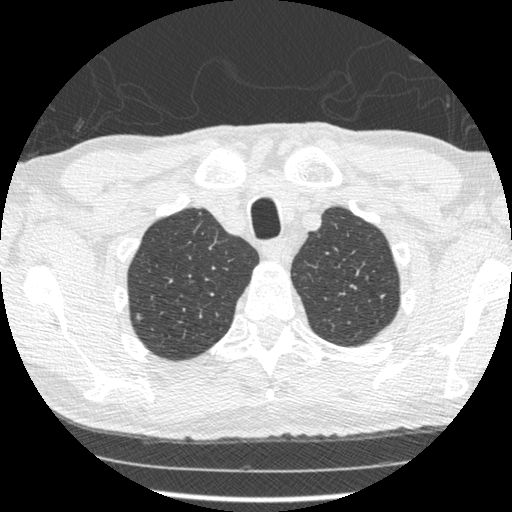
Slice 429/481 of a chest CT, counting up from the lowest; image width 340 mm, slice thickness 1.25 mm. Pulmonary nodule, outlined by one of the four readers. Box on this slice left=137, top=313, right=141, bottom=320, that reader's outline on this slice; longest diameter on this slice 4.8 mm. That reader's ratings, for the whole nodule: texture 5/5 (solid); margin 2/5; sphericity 3/5 (ovoid); calcification absent; internal structure soft tissue; subtlety 4/5; malignancy likelihood 2/5. Scale key (1–5): texture non-solid→solid, margin indistinct→circumscribed, sphericity linear→round, subtlety extremely subtle→obvious, malignancy likelihood highly unlikely→highly suspicious of cancer. Box edges are in pixels from the top-left corner of the image.
Tube voltage 120 kVp; convolution kernel STANDARD.